Chest CT, axial plane, 135 kVp, kernel FC01. Slice 76/111 from the bottom of the scan; thickness 3.00 mm; image width 366 mm.
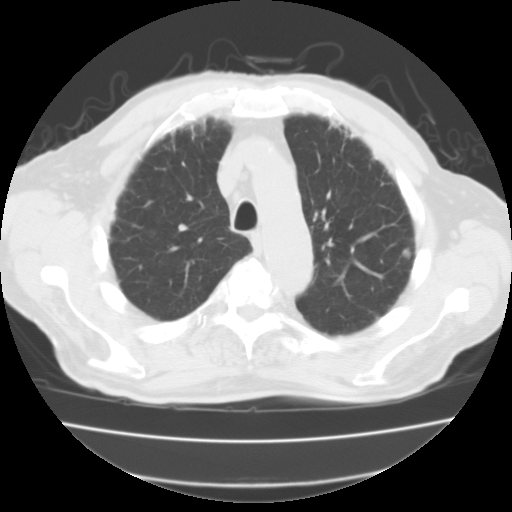
Pulmonary nodule, outlined by all four readers. Box on this slice left=401, top=248, right=411, bottom=259, the union of the readers' outlines on this slice; median longest diameter on this slice 8.2 mm (readers' outlines 7.7–9.1 mm). Median ratings and the readers' spread, for the whole nodule: texture 5/5 (solid), all four readers agreeing; margin 5/5 (circumscribed) from all four readers; sphericity 3/5 (ovoid) at the median of four readers, spread 3/5 (ovoid) to 5/5 (round); calcification absent from all four readers; internal structure soft tissue from all four readers; subtlety 5/5, all four readers agreeing; malignancy likelihood 3.5/5 at the median of four readers, spread 2–5. Scale key (1–5): texture non-solid→solid, margin indistinct→circumscribed, sphericity linear→round, subtlety extremely subtle→obvious, malignancy likelihood highly unlikely→highly suspicious of cancer. Box edges are in pixels from the top-left corner of the image.